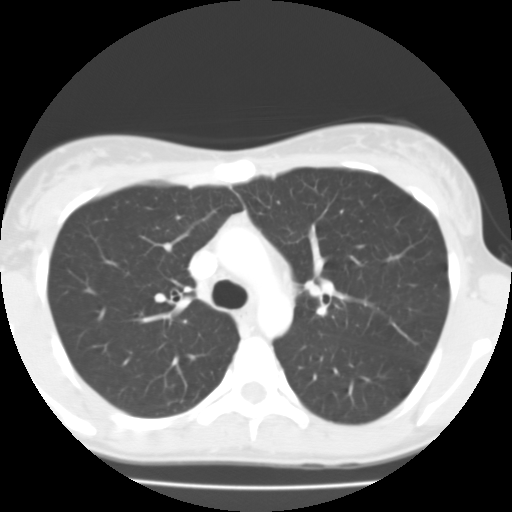
This is axial slice 74 of 111 (slice 1 is the lowest) of a chest CT; the image is 298 mm wide and the slice is 3.00 mm thick. None of the four readers outlined a nodule of 3 mm or more on this slice.
Scan settings: 135 kVp, FC01 reconstruction kernel.